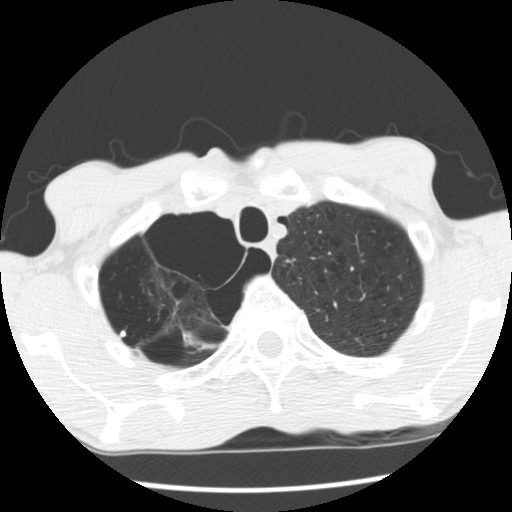
One axial slice (250 of 292, counting up from the lowest) of a chest CT acquired at 120 kVp with the STANDARD kernel; the image is 330 mm wide and the slice is 2.50 mm thick.
Pulmonary nodule outlined by one of the four readers; box left=120, top=330, right=126, bottom=336 (that reader's outline on this slice); longest diameter on this slice 4.3 mm. Ratings by that reader, for the whole nodule: texture 5/5 (solid); margin 5/5 (circumscribed); sphericity 5/5 (round); calcification solid calcification; internal structure soft tissue; subtlety 4/5; malignancy likelihood 1/5. Scale key (1–5): texture non-solid→solid, margin indistinct→circumscribed, sphericity linear→round, subtlety extremely subtle→obvious, malignancy likelihood highly unlikely→highly suspicious of cancer. Box edges are in pixels from the top-left corner of the image.